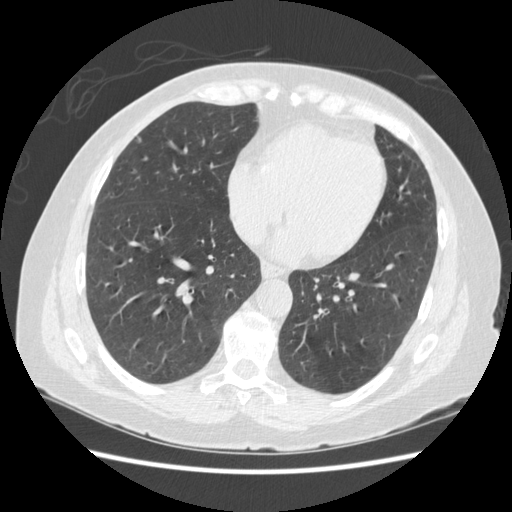
Axial slice 181 of 487 of a chest CT (slice 1 is the lowest), reconstructed with the STANDARD kernel at 120 kVp; 1.25 mm slice thickness and 360 mm image width.
Pulmonary nodule at left=135, top=136, right=142, bottom=143 (box = the union of the readers' outlines on this slice), outlined by two of the four readers; longest diameter on this slice 5.6 mm on average over the two outlines (5.1–6.0 mm). Ratings, by the readers' most common answer with dissent counted, for the whole nodule: texture split among the readers: 2/5 (one), 5/5 (solid) (one); margin split among the readers: 3/5 (one), 5/5 (circumscribed) (one); sphericity 4/5 from both readers; calcification absent, both readers agreeing; internal structure soft tissue, both readers agreeing; subtlety split among the readers: 2/5 (one), 4/5 (one); malignancy likelihood split among the readers: 2/5 (one), 3/5 (one). Scale key (1–5): texture non-solid→solid, margin indistinct→circumscribed, sphericity linear→round, subtlety extremely subtle→obvious, malignancy likelihood highly unlikely→highly suspicious of cancer. Box edges are in pixels from the top-left corner of the image.